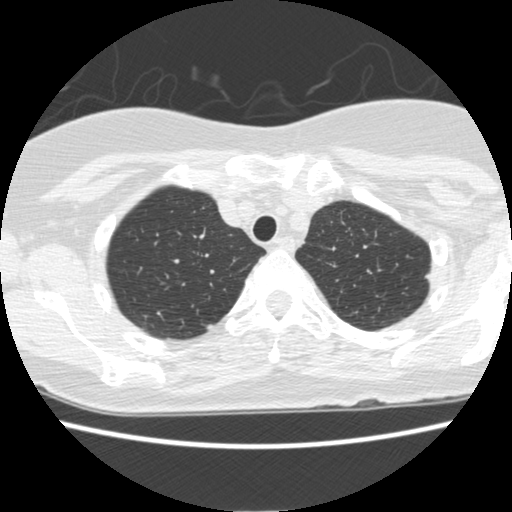
Chest CT, axial plane, 120 kVp, kernel STANDARD. Slice 373/484 from the bottom of the scan; thickness 1.25 mm; image width 320 mm.
Pulmonary nodule outlined by one of the four readers; box left=206, top=324, right=213, bottom=330 (that reader's outline on this slice); longest diameter on this slice 5.4 mm. That reader's ratings, for the whole nodule: texture 5/5 (solid); margin 4/5; sphericity 3/5 (ovoid); calcification absent; internal structure soft tissue; subtlety 3/5; malignancy likelihood 1/5. Scale key (1–5): texture non-solid→solid, margin indistinct→circumscribed, sphericity linear→round, subtlety extremely subtle→obvious, malignancy likelihood highly unlikely→highly suspicious of cancer. Box edges are in pixels from the top-left corner of the image.